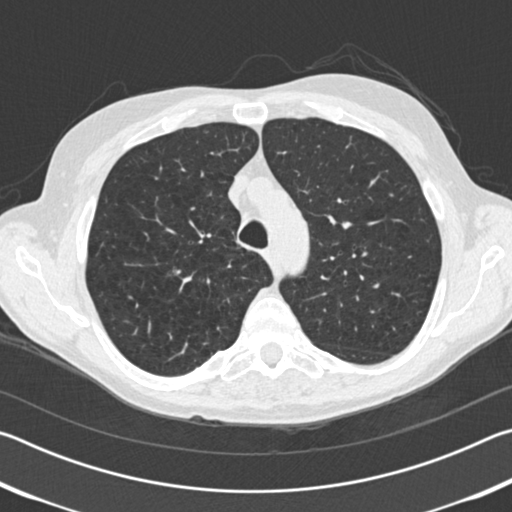
Axial chest CT slice 143 of 192 (counted from the lowest slice); tube voltage 120 kVp, convolution kernel B30f; slices 2.00 mm thick, image width 340 mm.
The readers outlined no nodule of 3 mm or more on this slice.